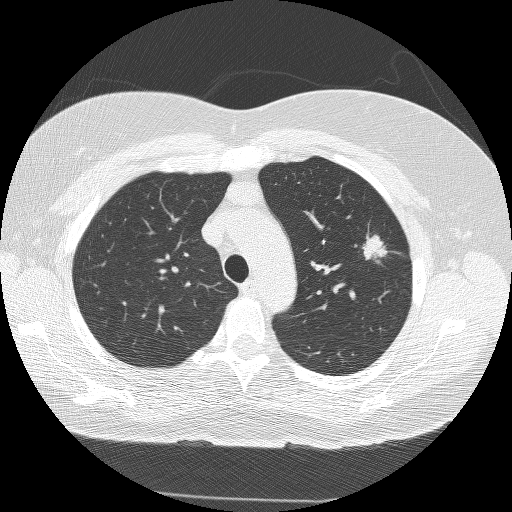
This is axial slice 192 of 245 (slice 1 is the lowest) of a chest CT; the image is 340 mm wide and the slice is 1.25 mm thick. Pulmonary nodule, outlined by all four readers. Box on this slice left=362, top=233, right=388, bottom=264, the union of the readers' outlines on this slice; longest diameter on this slice 19.5 mm on average over the four outlines (18.9–19.8 mm). Ratings, by the readers' most common answer with dissent counted, for the whole nodule: texture 5/5 (solid) by three of four readers; the rest gave 4/5 (one); margin split among the readers: 3/5 (two), 4/5 (two); sphericity 3/5 (ovoid) by two of four readers; the rest gave 4/5 (one), 5/5 (round) (one); calcification absent, all four readers agreeing; internal structure soft tissue, all four readers agreeing; subtlety 5/5 from all four readers; malignancy likelihood 5/5 from all four readers. Scale key (1–5): texture non-solid→solid, margin indistinct→circumscribed, sphericity linear→round, subtlety extremely subtle→obvious, malignancy likelihood highly unlikely→highly suspicious of cancer. Box edges are in pixels from the top-left corner of the image.
Scan settings: 120 kVp, BONE reconstruction kernel.